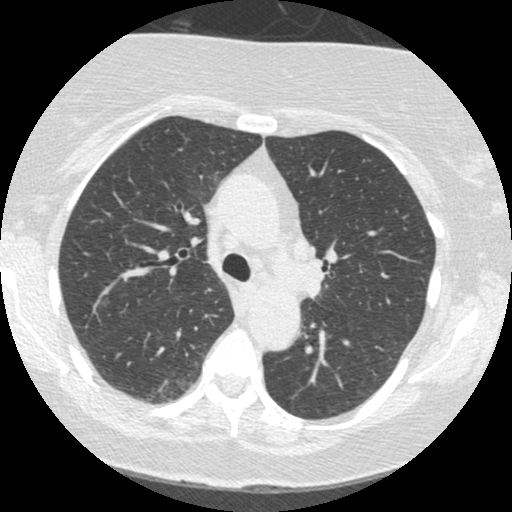
Chest CT, axial plane, 120 kVp, kernel STANDARD. Slice 226/372 from the bottom of the scan; thickness 1.25 mm; image width 300 mm.
Pulmonary nodule at left=102, top=298, right=108, bottom=304 (box = the union of the readers' outlines on this slice), outlined by three of the four readers, two of them on this slice; longest diameter on this slice 4.6 mm on average over the two outlines (4.6 mm). Ratings, by the readers' most common answer with dissent counted, for the whole nodule: most readers (two of three) put texture at 4/5, others 1/5 (non-solid) (one); most readers (two of three) put margin at 4/5, others 1/5 (indistinct) (one); most readers (two of three) put sphericity at 4/5, others 5/5 (round) (one); calcification absent from all three readers; internal structure soft tissue from all three readers; most readers (two of three) put subtlety at 4/5, others 2/5 (one); most readers (two of three) put malignancy likelihood at 3/5, others 4/5 (one). Scale key (1–5): texture non-solid→solid, margin indistinct→circumscribed, sphericity linear→round, subtlety extremely subtle→obvious, malignancy likelihood highly unlikely→highly suspicious of cancer. Box edges are in pixels from the top-left corner of the image.